One axial slice (87 of 241, counting up from the lowest) of a chest CT acquired at 120 kVp with the BONE kernel; the image is 300 mm wide and the slice is 1.25 mm thick.
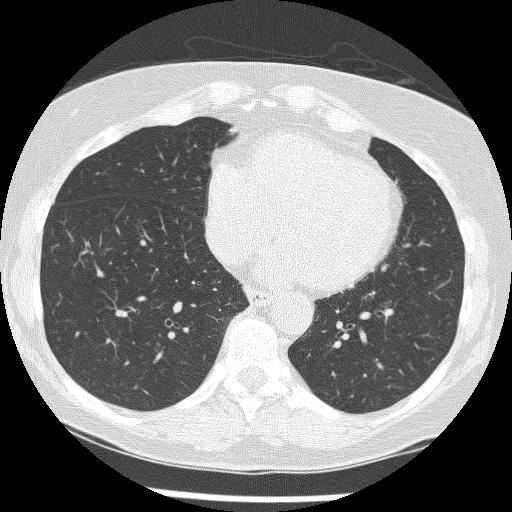
Pulmonary nodule, outlined by one of the four readers. Box on this slice left=139, top=239, right=147, bottom=246, that reader's outline on this slice; longest diameter on this slice 5.5 mm. That reader's ratings, for the whole nodule: texture 5/5 (solid); margin 4/5; sphericity 4/5; calcification absent; internal structure soft tissue; subtlety 1/5; malignancy likelihood 3/5. Scale key (1–5): texture non-solid→solid, margin indistinct→circumscribed, sphericity linear→round, subtlety extremely subtle→obvious, malignancy likelihood highly unlikely→highly suspicious of cancer. Box edges are in pixels from the top-left corner of the image.